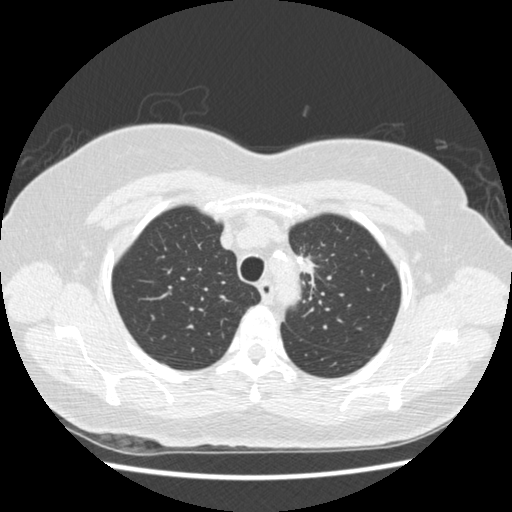
Chest CT, axial plane, 120 kVp, kernel STANDARD. Slice 352/445 from the bottom of the scan; thickness 1.25 mm; image width 330 mm.
Pulmonary nodule, outlined by one of the four readers. Box on this slice left=298, top=255, right=315, bottom=280, that reader's outline on this slice; longest diameter on this slice 17.9 mm. Ratings by that reader, for the whole nodule: texture 5/5 (solid); margin 2/5; sphericity 2/5; calcification absent; internal structure soft tissue; subtlety 5/5; malignancy likelihood 4/5. Scale key (1–5): texture non-solid→solid, margin indistinct→circumscribed, sphericity linear→round, subtlety extremely subtle→obvious, malignancy likelihood highly unlikely→highly suspicious of cancer. Box edges are in pixels from the top-left corner of the image.